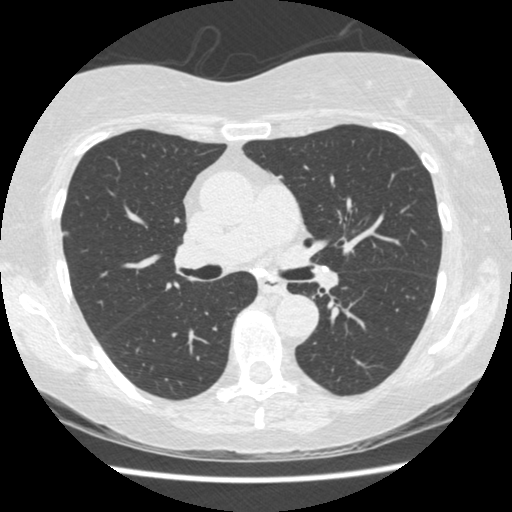
One axial slice (247 of 458, counting up from the lowest) of a chest CT acquired at 120 kVp with the STANDARD kernel; the image is 320 mm wide and the slice is 1.25 mm thick.
Pulmonary nodule at left=62, top=230, right=69, bottom=236 (box = the union of the readers' outlines on this slice), outlined by two of the four readers; median longest diameter on this slice 4.3 mm (readers' outlines 4.0–4.5 mm). Median ratings and the readers' spread, for the whole nodule: median texture 3.5/5 (readers ranged 2/5 to 5/5 (solid)); margin 3.5/5 at the median of two readers, spread 2/5 to 5/5 (circumscribed); median sphericity 3.5/5 (readers ranged 3/5 (ovoid) to 4/5); calcification absent, both readers agreeing; internal structure soft tissue from both readers; subtlety 3.5/5 at the median of two readers, spread 3–4; malignancy likelihood 2.5/5 at the median of two readers, spread 2–3. Scale key (1–5): texture non-solid→solid, margin indistinct→circumscribed, sphericity linear→round, subtlety extremely subtle→obvious, malignancy likelihood highly unlikely→highly suspicious of cancer. Box edges are in pixels from the top-left corner of the image.